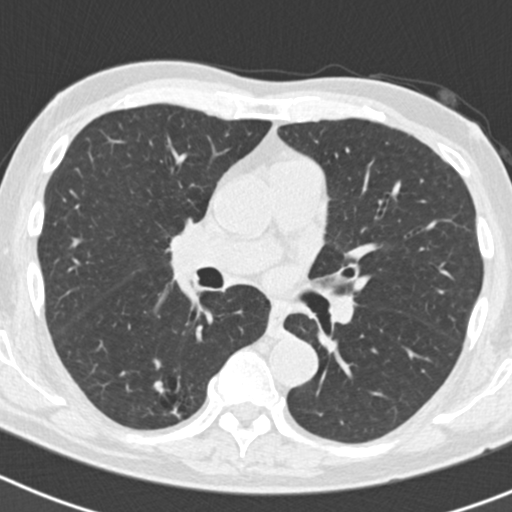
Axial chest CT slice 108 of 186 (counted from the lowest slice); 2.00 mm thick, image width 300 mm. Pulmonary nodule at left=152, top=381, right=164, bottom=393 (box = the union of the readers' outlines on this slice), outlined by all four readers; longest diameter on this slice 7.6 mm on average over the four outlines (6.0–8.3 mm). Ratings, by the readers' most common answer with dissent counted, for the whole nodule: texture 5/5 (solid) by three of four readers; the rest gave 4/5 (one); margin 4/5 by two of four readers; the rest gave 3/5 (one), 5/5 (circumscribed) (one); sphericity 4/5, all four readers agreeing; calcification absent from all four readers; internal structure soft tissue from all four readers; subtlety split among the readers: 2/5 (one), 3/5 (one), 4/5 (one), 5/5 (one); malignancy likelihood 3/5 by two of four readers; the rest gave 2/5 (one), 5/5 (one). Scale key (1–5): texture non-solid→solid, margin indistinct→circumscribed, sphericity linear→round, subtlety extremely subtle→obvious, malignancy likelihood highly unlikely→highly suspicious of cancer. Box edges are in pixels from the top-left corner of the image.
Scan settings: 120 kVp, B30f reconstruction kernel.